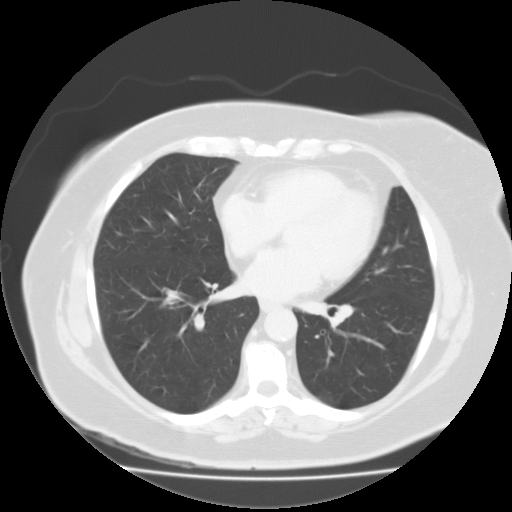
Axial slice 58 of 113 of a chest CT (slice 1 is the lowest), reconstructed with the FC01 kernel at 135 kVp; 3.00 mm slice thickness and 384 mm image width.
None of the four readers outlined a nodule of 3 mm or more on this slice.